Chest CT, axial plane, 140 kVp, kernel STANDARD. Slice 34/133 from the bottom of the scan; thickness 2.50 mm; image width 400 mm.
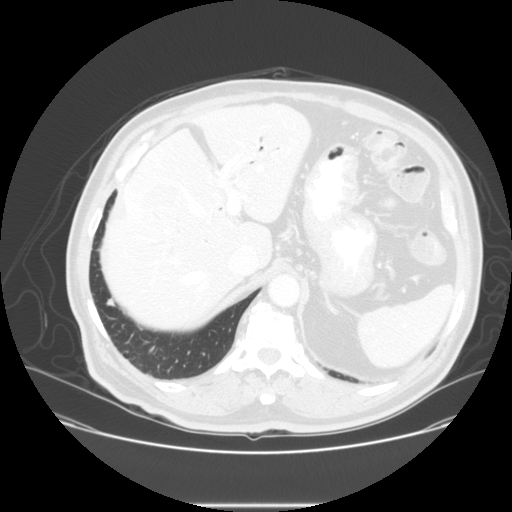
Pulmonary nodule outlined by all four readers; box left=105, top=297, right=116, bottom=308 (the union of the readers' outlines on this slice); the four outlines give a longest diameter on this slice between 5.9 and 9.8 mm. The readers' ratings, as ranges where they differ, for the whole nodule: texture 5/5 (solid) from all four readers; margin from 4/5 to 5/5 (circumscribed) across the four readers; sphericity from 2/5 to 5/5 (round) across the four readers; calcification absent, all four readers agreeing; internal structure soft tissue, all four readers agreeing; subtlety 3–4/5 (the readers disagree); malignancy likelihood rated between 2 and 3 out of 5 by the four readers. Scale key (1–5): texture non-solid→solid, margin indistinct→circumscribed, sphericity linear→round, subtlety extremely subtle→obvious, malignancy likelihood highly unlikely→highly suspicious of cancer. Box edges are in pixels from the top-left corner of the image.